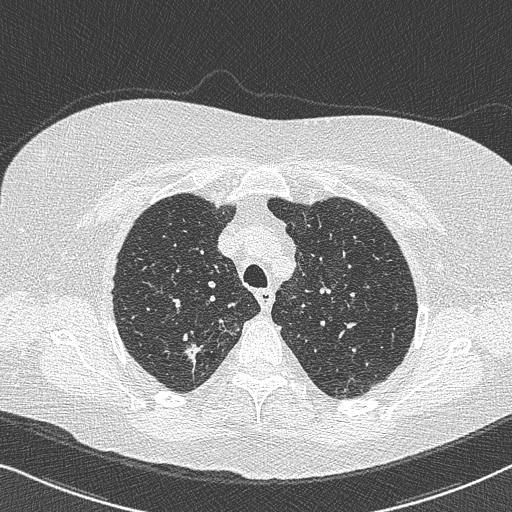
Chest CT, axial plane, 120 kVp, kernel B50f. Slice 578/733 from the bottom of the scan; thickness 0.60 mm; image width 326 mm.
Pulmonary nodule, outlined by all four readers. Box on this slice left=182, top=342, right=204, bottom=368, the union of the readers' outlines on this slice; median longest diameter on this slice 13.6 mm (readers' outlines 10.5–16.0 mm). Ratings, median across the readers with their spread, for the whole nodule: median texture 5/5 (solid) (readers ranged 4/5 to 5/5 (solid)); margin 3/5 at the median of four readers, spread 1/5 (indistinct) to 4/5; median sphericity 3/5 (ovoid) (readers ranged 2/5 to 5/5 (round)); calcification absent, all four readers agreeing; internal structure soft tissue, all four readers agreeing; median subtlety 5/5 (readers ranged 4–5); malignancy likelihood 4/5 at the median of four readers, spread 4–5. Scale key (1–5): texture non-solid→solid, margin indistinct→circumscribed, sphericity linear→round, subtlety extremely subtle→obvious, malignancy likelihood highly unlikely→highly suspicious of cancer. Box edges are in pixels from the top-left corner of the image.